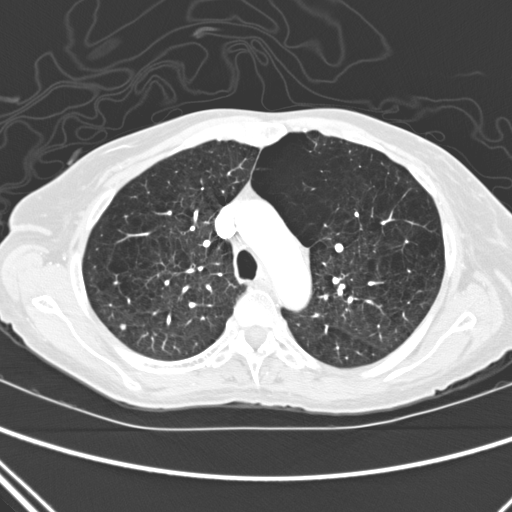
Axial chest CT slice 188 of 280 (counted from the lowest slice); tube voltage 120 kVp, convolution kernel D; slices 2.00 mm thick, image width 321 mm.
Pulmonary nodule outlined by two of the four readers; box left=120, top=324, right=126, bottom=330 (the union of the readers' outlines on this slice); median longest diameter on this slice 4.4 mm (readers' outlines 4.2–4.5 mm). Ratings, median across the readers with their spread, for the whole nodule: texture 5/5 (solid), both readers agreeing; margin 5/5 (circumscribed), both readers agreeing; sphericity 4.5/5 at the median of two readers, spread 4/5 to 5/5 (round); calcification absent from both readers; internal structure soft tissue from both readers; median subtlety 2.5/5 (readers ranged 2–3); malignancy likelihood 2/5, both readers agreeing. Scale key (1–5): texture non-solid→solid, margin indistinct→circumscribed, sphericity linear→round, subtlety extremely subtle→obvious, malignancy likelihood highly unlikely→highly suspicious of cancer. Box edges are in pixels from the top-left corner of the image.